Axial chest CT slice 59 of 124 (counted from the lowest slice); tube voltage 140 kVp, convolution kernel BONE; slices 2.50 mm thick, image width 330 mm.
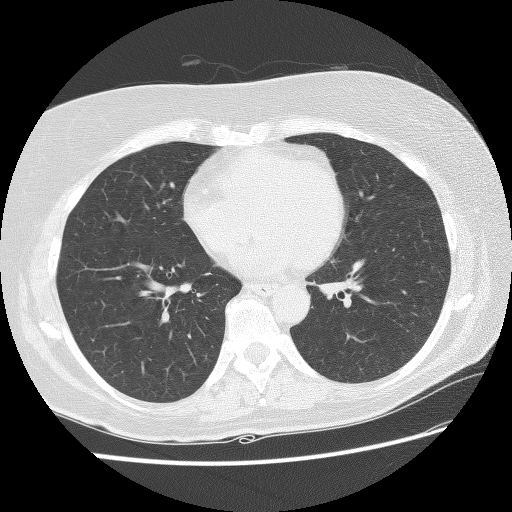
No nodule 3 mm or larger was outlined here by any reader.